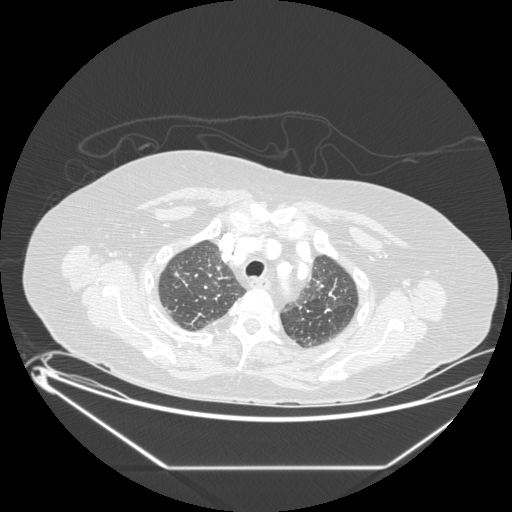
Slice 166/197 of a chest CT, counting up from the lowest; image width 440 mm, slice thickness 1.25 mm. Pulmonary nodule outlined by all four readers, three of them on this slice; box left=173, top=271, right=179, bottom=277 (the union of the readers' outlines on this slice); the three outlines give a longest diameter on this slice between 3.1 and 6.2 mm. Ratings across the readers, for the whole nodule: texture from 3/5 (part-solid) to 5/5 (solid) across the four readers; margin from 2/5 to 5/5 (circumscribed) across the four readers; sphericity from 4/5 to 5/5 (round) across the four readers; calcification absent, all four readers agreeing; internal structure: soft tissue (three), air (one); subtlety 3–5/5 (the readers disagree); malignancy likelihood from 2/5 to 4/5 across the four readers. Scale key (1–5): texture non-solid→solid, margin indistinct→circumscribed, sphericity linear→round, subtlety extremely subtle→obvious, malignancy likelihood highly unlikely→highly suspicious of cancer. Box edges are in pixels from the top-left corner of the image.
Tube voltage 120 kVp; convolution kernel STANDARD.